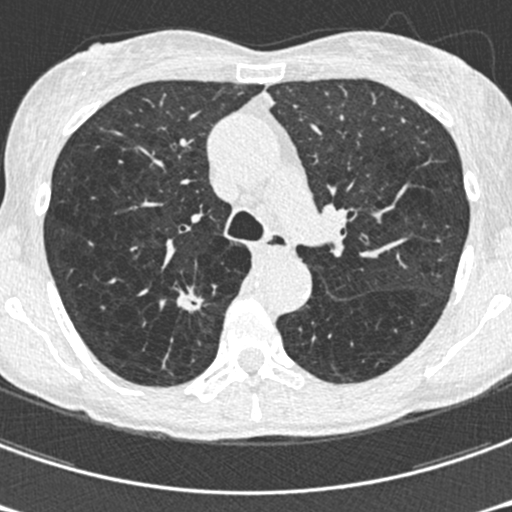
Axial slice 415 of 633 of a chest CT (slice 1 is the lowest), reconstructed with the B30f kernel at 120 kVp; 0.60 mm slice thickness and 277 mm image width.
Pulmonary nodule, outlined by all four readers. Box on this slice left=176, top=285, right=204, bottom=314, the union of the readers' outlines on this slice; median longest diameter on this slice 15.2 mm (readers' outlines 14.2–17.3 mm). Median ratings and the readers' spread, for the whole nodule: texture 5/5 (solid) from all four readers; median margin 2/5 (readers ranged 1/5 (indistinct) to 3/5); median sphericity 3/5 (ovoid) (readers ranged 2/5 to 4/5); calcification absent from all four readers; internal structure soft tissue from all four readers; median subtlety 5/5 (readers ranged 4–5); malignancy likelihood 5/5 at the median of four readers, spread 4–5. Scale key (1–5): texture non-solid→solid, margin indistinct→circumscribed, sphericity linear→round, subtlety extremely subtle→obvious, malignancy likelihood highly unlikely→highly suspicious of cancer. Box edges are in pixels from the top-left corner of the image.